Axial slice 166 of 297 of a chest CT (slice 1 is the lowest), reconstructed with the STANDARD kernel at 120 kVp; 1.25 mm slice thickness and 486 mm image width.
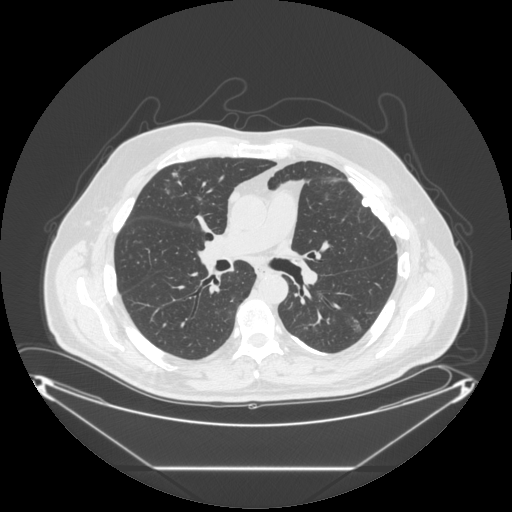
Two pulmonary nodules on this slice, listed from the image's left to its right. (1) Pulmonary nodule, outlined by two of the four readers. Box on this slice left=172, top=169, right=179, bottom=178, the union of the readers' outlines on this slice; median longest diameter on this slice 8.3 mm (readers' outlines 7.7–9.0 mm). Median ratings and the readers' spread, for the whole nodule: texture 1/5 (non-solid), both readers agreeing; margin 2/5, both readers agreeing; sphericity 5/5 (round) from both readers; calcification absent, both readers agreeing; internal structure soft tissue from both readers; subtlety 1.5/5 at the median of two readers, spread 1–2; malignancy likelihood 2.5/5 at the median of two readers, spread 2–3. (2) Pulmonary nodule, outlined by two of the four readers. Box on this slice left=351, top=320, right=361, bottom=333, the union of the readers' outlines on this slice; longest diameter on this slice 9.8–13.6 mm across the two outlines. Ratings across the readers, for the whole nodule: texture from 1/5 (non-solid) to 5/5 (solid) across the two readers; margin from 2/5 to 5/5 (circumscribed) across the two readers; sphericity from 4/5 to 5/5 (round) across the two readers; calcification absent from both readers; internal structure soft tissue, both readers agreeing; subtlety from 1/5 to 4/5 across the two readers; malignancy likelihood 2/5, both readers agreeing. Scale key (1–5): texture non-solid→solid, margin indistinct→circumscribed, sphericity linear→round, subtlety extremely subtle→obvious, malignancy likelihood highly unlikely→highly suspicious of cancer. Box edges are in pixels from the top-left corner of the image.